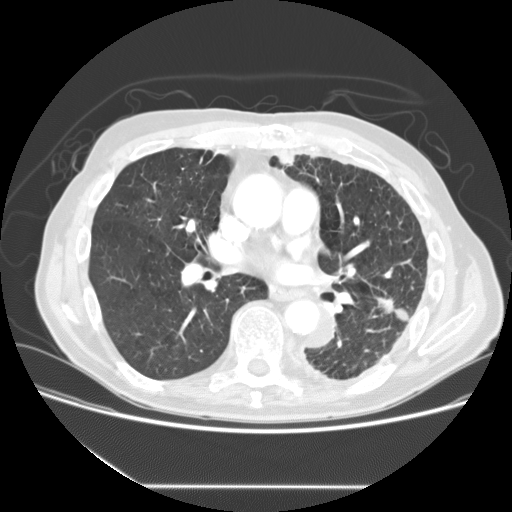
One axial slice (86 of 149, counting up from the lowest) of a chest CT acquired at 120 kVp with the STANDARD kernel; the image is 380 mm wide and the slice is 2.50 mm thick.
The readers outlined no nodule of 3 mm or more on this slice.